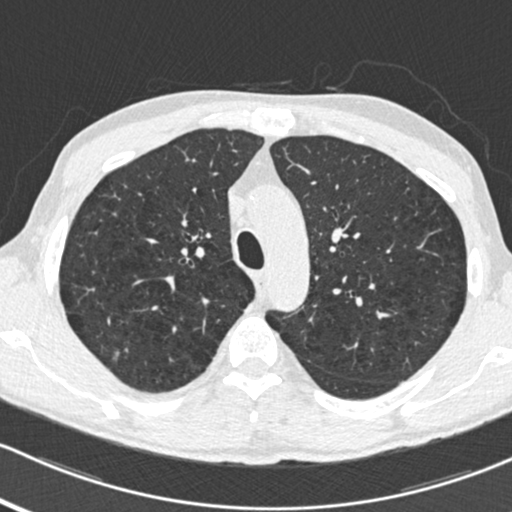
Axial chest CT slice 368 of 483 (counted from the lowest slice); 0.75 mm thick, image width 316 mm. Pulmonary nodule at left=112, top=350, right=120, bottom=361 (box = the union of the readers' outlines on this slice), outlined by three of the four readers; longest diameter on this slice 5.9–7.0 mm across the three outlines. The readers' ratings, as ranges where they differ, for the whole nodule: texture from 2/5 to 3/5 (part-solid) across the three readers; margin from 1/5 (indistinct) to 2/5 across the three readers; sphericity from 3/5 (ovoid) to 4/5 across the three readers; calcification absent from all three readers; internal structure soft tissue from all three readers; subtlety 2–4/5 (the readers disagree); malignancy likelihood 3–5/5 (the readers disagree). Scale key (1–5): texture non-solid→solid, margin indistinct→circumscribed, sphericity linear→round, subtlety extremely subtle→obvious, malignancy likelihood highly unlikely→highly suspicious of cancer. Box edges are in pixels from the top-left corner of the image.
Acquired at 120 kVp and reconstructed with the B30f kernel.